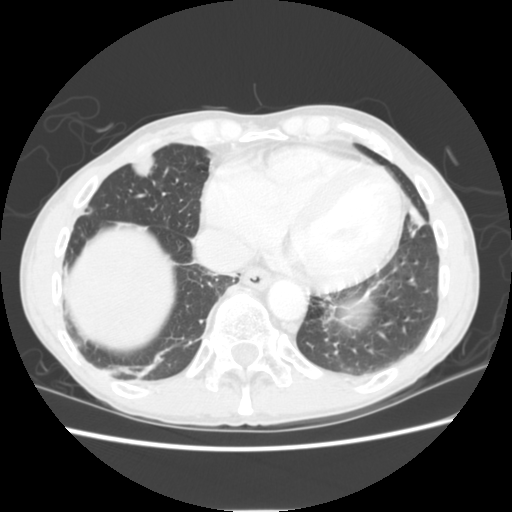
Axial slice 61 of 255 of a chest CT (slice 1 is the lowest), reconstructed with the STANDARD kernel at 120 kVp; 2.50 mm slice thickness and 340 mm image width.
Pulmonary nodule outlined by all four readers; box left=130, top=152, right=155, bottom=178 (the union of the readers' outlines on this slice); the four outlines give a longest diameter on this slice between 15.8 and 18.7 mm. Ratings across the readers, for the whole nodule: texture 5/5 (solid) from all four readers; margin from 4/5 to 5/5 (circumscribed) across the four readers; sphericity from 3/5 (ovoid) to 5/5 (round) across the four readers; calcification absent from all four readers; internal structure soft tissue from all four readers; subtlety 5/5 from all four readers; malignancy likelihood from 3/5 to 5/5 across the four readers. Scale key (1–5): texture non-solid→solid, margin indistinct→circumscribed, sphericity linear→round, subtlety extremely subtle→obvious, malignancy likelihood highly unlikely→highly suspicious of cancer. Box edges are in pixels from the top-left corner of the image.